Axial slice 128 of 241 of a chest CT (slice 1 is the lowest), reconstructed with the BONE kernel at 120 kVp; 1.25 mm slice thickness and 360 mm image width.
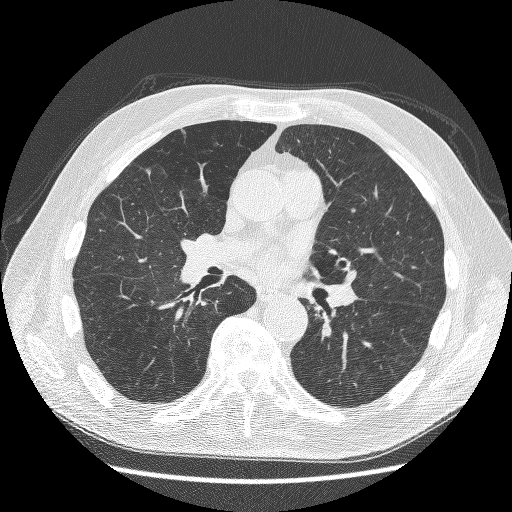
Pulmonary nodule outlined by one of the four readers; box left=145, top=167, right=151, bottom=173 (that reader's outline on this slice); longest diameter on this slice 5.5 mm. Ratings by that reader, for the whole nodule: texture 5/5 (solid); margin 5/5 (circumscribed); sphericity 4/5; calcification absent; internal structure soft tissue; subtlety 4/5; malignancy likelihood 3/5. Scale key (1–5): texture non-solid→solid, margin indistinct→circumscribed, sphericity linear→round, subtlety extremely subtle→obvious, malignancy likelihood highly unlikely→highly suspicious of cancer. Box edges are in pixels from the top-left corner of the image.